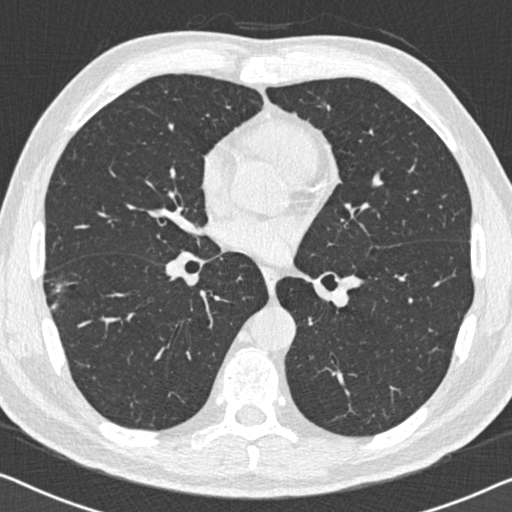
Chest CT, axial plane, 120 kVp, kernel B30f. Slice 309/558 from the bottom of the scan; thickness 0.75 mm; image width 332 mm.
Pulmonary nodule at left=44, top=275, right=76, bottom=313 (box = the union of the readers' outlines on this slice), outlined by all four readers, three of them on this slice; longest diameter on this slice 5.1–25.3 mm across the three outlines. Ratings across the readers, for the whole nodule: texture from 3/5 (part-solid) to 5/5 (solid) across the four readers; margin from 1/5 (indistinct) to 4/5 across the four readers; sphericity from 2/5 to 4/5 across the four readers; calcification absent, all four readers agreeing; internal structure soft tissue, all four readers agreeing; subtlety 4–5/5 (the readers disagree); malignancy likelihood from 4/5 to 5/5 across the four readers. Scale key (1–5): texture non-solid→solid, margin indistinct→circumscribed, sphericity linear→round, subtlety extremely subtle→obvious, malignancy likelihood highly unlikely→highly suspicious of cancer. Box edges are in pixels from the top-left corner of the image.